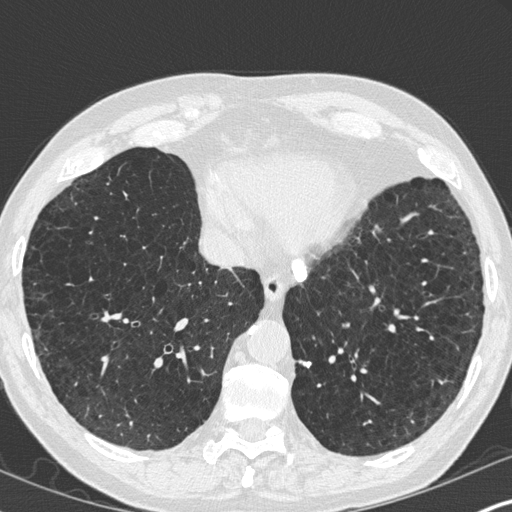
One axial slice (104 of 347, counting up from the lowest) of a chest CT acquired at 120 kVp with the B45f kernel; the image is 320 mm wide and the slice is 1.00 mm thick.
Pulmonary nodule at left=298, top=359, right=312, bottom=368 (box = the union of the readers' outlines on this slice), outlined by two of the four readers; the two outlines give a longest diameter on this slice between 8.7 and 9.3 mm. Ratings across the readers, for the whole nodule: texture 5/5 (solid), both readers agreeing; margin from 4/5 to 5/5 (circumscribed) across the two readers; sphericity from 3/5 (ovoid) to 4/5 across the two readers; calcification solid calcification, both readers agreeing; internal structure soft tissue from both readers; subtlety 5/5 from both readers; malignancy likelihood 1/5 from both readers. Scale key (1–5): texture non-solid→solid, margin indistinct→circumscribed, sphericity linear→round, subtlety extremely subtle→obvious, malignancy likelihood highly unlikely→highly suspicious of cancer. Box edges are in pixels from the top-left corner of the image.